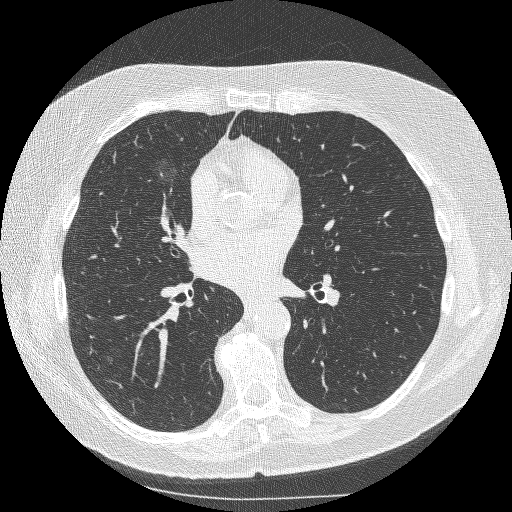
Chest CT, axial plane, 120 kVp, kernel BONE. Slice 147/253 from the bottom of the scan; thickness 1.25 mm; image width 320 mm.
Two pulmonary nodules are outlined on this slice; from the image's left to its right: (1) Pulmonary nodule at left=106, top=356, right=113, bottom=362 (box = the one reader's outline on this slice), outlined by three of the four readers, one of them on this slice; longest diameter on this slice 5.0 mm. Ratings, by the readers' most common answer with dissent counted, for the whole nodule: texture 1/5 (non-solid) from all three readers; margin 2/5 by two of three readers; the rest gave 1/5 (indistinct) (one); most readers (two of three) put sphericity at 3/5 (ovoid), others 5/5 (round) (one); calcification absent, all three readers agreeing; internal structure soft tissue from all three readers; most readers (two of three) put subtlety at 1/5, others 3/5 (one); malignancy likelihood 3/5 by two of three readers; the rest gave 4/5 (one). (2) Pulmonary nodule, outlined by two of the four readers. Box on this slice left=156, top=158, right=176, bottom=182, the union of the readers' outlines on this slice; longest diameter on this slice 15.9 mm on average over the two outlines (15.1–16.6 mm). The readers' prevailing ratings and who disagreed, for the whole nodule: texture 1/5 (non-solid), both readers agreeing; margin 1/5 (indistinct) from both readers; sphericity split among the readers: 3/5 (ovoid) (one), 4/5 (one); calcification absent, both readers agreeing; internal structure soft tissue, both readers agreeing; subtlety split among the readers: 1/5 (one), 3/5 (one); malignancy likelihood split among the readers: 3/5 (one), 4/5 (one). Scale key (1–5): texture non-solid→solid, margin indistinct→circumscribed, sphericity linear→round, subtlety extremely subtle→obvious, malignancy likelihood highly unlikely→highly suspicious of cancer. Box edges are in pixels from the top-left corner of the image.